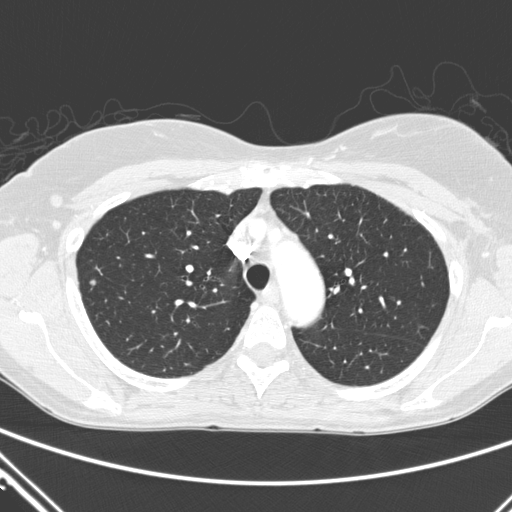
Chest CT, axial plane, 120 kVp, kernel D. Slice 342/411 from the bottom of the scan; thickness 2.00 mm; image width 335 mm.
Pulmonary nodule at left=90, top=280, right=96, bottom=286 (box = the union of the readers' outlines on this slice), outlined by two of the four readers; longest diameter on this slice 4.5 mm on average over the two outlines (3.8–5.1 mm). Ratings, by the readers' most common answer with dissent counted, for the whole nodule: texture 5/5 (solid) from both readers; margin split among the readers: 4/5 (one), 5/5 (circumscribed) (one); sphericity split among the readers: 4/5 (one), 5/5 (round) (one); calcification absent, both readers agreeing; internal structure soft tissue, both readers agreeing; subtlety split among the readers: 2/5 (one), 4/5 (one); malignancy likelihood split among the readers: 1/5 (one), 3/5 (one). Scale key (1–5): texture non-solid→solid, margin indistinct→circumscribed, sphericity linear→round, subtlety extremely subtle→obvious, malignancy likelihood highly unlikely→highly suspicious of cancer. Box edges are in pixels from the top-left corner of the image.